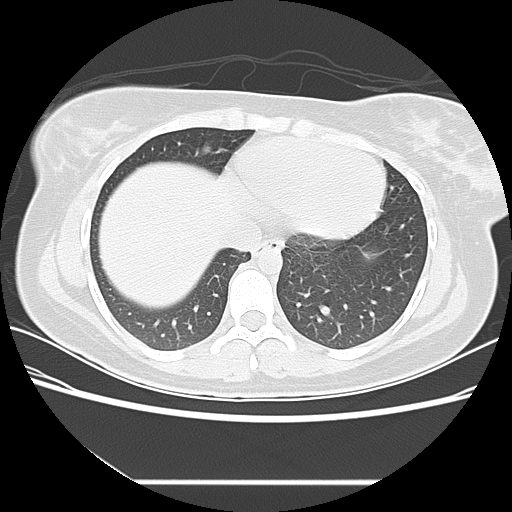
This is axial slice 40 of 109 (slice 1 is the lowest) of a chest CT; the image is 340 mm wide and the slice is 2.50 mm thick. Pulmonary nodule outlined by all four readers; box left=200, top=145, right=211, bottom=154 (the union of the readers' outlines on this slice); median longest diameter on this slice 5.9 mm (readers' outlines 4.8–8.7 mm). Ratings, median across the readers with their spread, for the whole nodule: texture 5/5 (solid) at the median of four readers, spread 4/5 to 5/5 (solid); margin 3.5/5 at the median of four readers, spread 3/5 to 4/5; sphericity 4/5 at the median of four readers, spread 3/5 (ovoid) to 5/5 (round); calcification absent from all four readers; internal structure soft tissue, all four readers agreeing; subtlety 5/5 at the median of four readers, spread 4–5; malignancy likelihood 3.5/5 at the median of four readers, spread 3–4. Scale key (1–5): texture non-solid→solid, margin indistinct→circumscribed, sphericity linear→round, subtlety extremely subtle→obvious, malignancy likelihood highly unlikely→highly suspicious of cancer. Box edges are in pixels from the top-left corner of the image.
Tube voltage 120 kVp; convolution kernel LUNG.